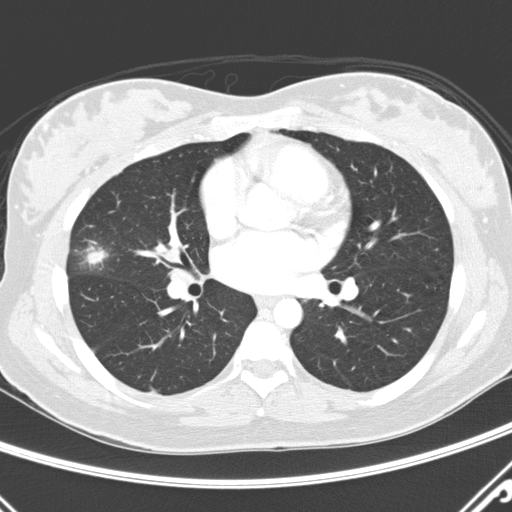
One axial slice (149 of 290, counting up from the lowest) of a chest CT acquired at 120 kVp with the D kernel; the image is 332 mm wide and the slice is 2.00 mm thick.
Pulmonary nodule, outlined by all four readers. Box on this slice left=83, top=246, right=109, bottom=265, the union of the readers' outlines on this slice; the four outlines give a longest diameter on this slice between 11.7 and 16.5 mm. The readers' ratings, as ranges where they differ, for the whole nodule: texture from 3/5 (part-solid) to 5/5 (solid) across the four readers; margin from 1/5 (indistinct) to 3/5 across the four readers; sphericity from 2/5 to 4/5 across the four readers; calcification absent from all four readers; internal structure soft tissue from all four readers; subtlety 5/5 from all four readers; malignancy likelihood 3–5/5 (the readers disagree). Scale key (1–5): texture non-solid→solid, margin indistinct→circumscribed, sphericity linear→round, subtlety extremely subtle→obvious, malignancy likelihood highly unlikely→highly suspicious of cancer. Box edges are in pixels from the top-left corner of the image.